Axial slice 58 of 126 of a chest CT (slice 1 is the lowest), reconstructed with the FC01 kernel at 135 kVp; 3.00 mm slice thickness and 298 mm image width.
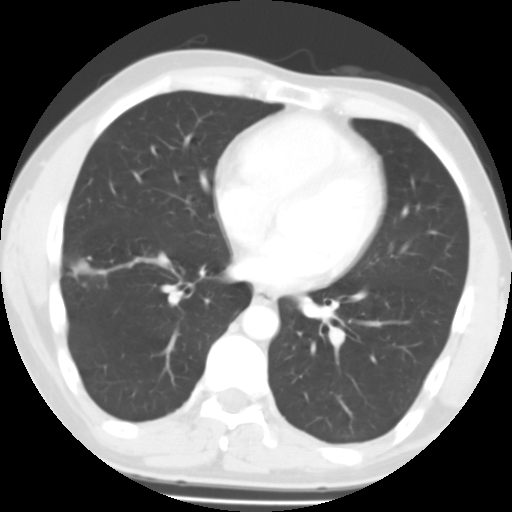
Pulmonary nodule at left=67, top=259, right=98, bottom=280 (box = the union of the readers' outlines on this slice), outlined by three of the four readers; longest diameter on this slice 7.9–18.2 mm across the three outlines. The readers' ratings, as ranges where they differ, for the whole nodule: texture 5/5 (solid) from all three readers; margin 4/5, all three readers agreeing; sphericity from 3/5 (ovoid) to 4/5 across the three readers; calcification: central calcification (two), solid calcification (one); internal structure soft tissue, all three readers agreeing; subtlety from 4/5 to 5/5 across the three readers; malignancy likelihood 1/5 from all three readers. Scale key (1–5): texture non-solid→solid, margin indistinct→circumscribed, sphericity linear→round, subtlety extremely subtle→obvious, malignancy likelihood highly unlikely→highly suspicious of cancer. Box edges are in pixels from the top-left corner of the image.